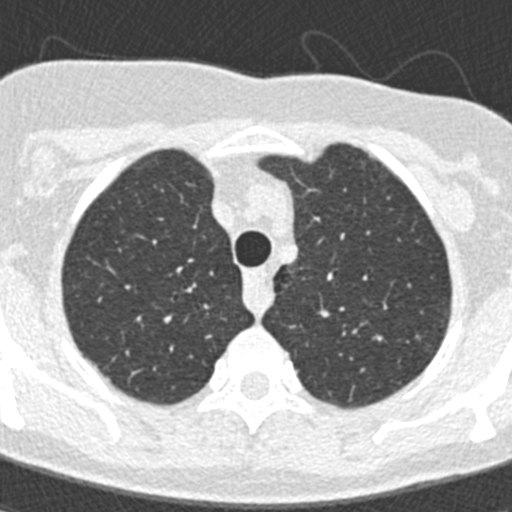
One axial slice (319 of 376, counting up from the lowest) of a chest CT acquired at 120 kVp with the B30f kernel; the image is 236 mm wide and the slice is 0.75 mm thick.
Two pulmonary nodules on this slice, listed from the image's left to its right. (1) Pulmonary nodule, outlined by one of the four readers. Box on this slice left=86, top=357, right=94, bottom=364, that reader's outline on this slice; longest diameter on this slice 4.2 mm. That reader's ratings, for the whole nodule: texture 5/5 (solid); margin 3/5; sphericity 3/5 (ovoid); calcification absent; internal structure soft tissue; subtlety 5/5; malignancy likelihood 3/5. (2) Pulmonary nodule outlined by one of the four readers; box left=106, top=376, right=112, bottom=383 (that reader's outline on this slice); longest diameter on this slice 3.7 mm. That reader's ratings, for the whole nodule: texture 5/5 (solid); margin 4/5; sphericity 3/5 (ovoid); calcification absent; internal structure soft tissue; subtlety 5/5; malignancy likelihood 3/5. Scale key (1–5): texture non-solid→solid, margin indistinct→circumscribed, sphericity linear→round, subtlety extremely subtle→obvious, malignancy likelihood highly unlikely→highly suspicious of cancer. Box edges are in pixels from the top-left corner of the image.